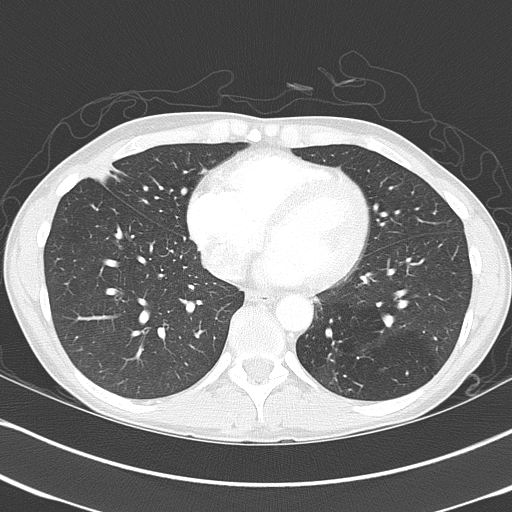
Axial chest CT slice 162 of 368 (counted from the lowest slice); 2.00 mm thick, image width 319 mm. Pulmonary nodule at left=85, top=164, right=125, bottom=185 (box = the union of the readers' outlines on this slice), outlined by all four readers, two of them on this slice; longest diameter on this slice 22.3 mm on average over the two outlines (20.6–24.0 mm). Ratings, by the readers' most common answer with dissent counted, for the whole nodule: texture 5/5 (solid), all four readers agreeing; margin 4/5 by two of four readers; the rest gave 2/5 (one), 5/5 (circumscribed) (one); sphericity 3/5 (ovoid) by three of four readers; the rest gave 2/5 (one); calcification split among the readers: laminated calcification (one), absent (one), popcorn calcification (one), non-central calcification (one); internal structure soft tissue from all four readers; subtlety 5/5 from all four readers; malignancy likelihood split among the readers: 1/5 (one), 2/5 (one), 4/5 (one), 5/5 (one). Scale key (1–5): texture non-solid→solid, margin indistinct→circumscribed, sphericity linear→round, subtlety extremely subtle→obvious, malignancy likelihood highly unlikely→highly suspicious of cancer. Box edges are in pixels from the top-left corner of the image.
Acquired at 120 kVp and reconstructed with the B70f kernel.